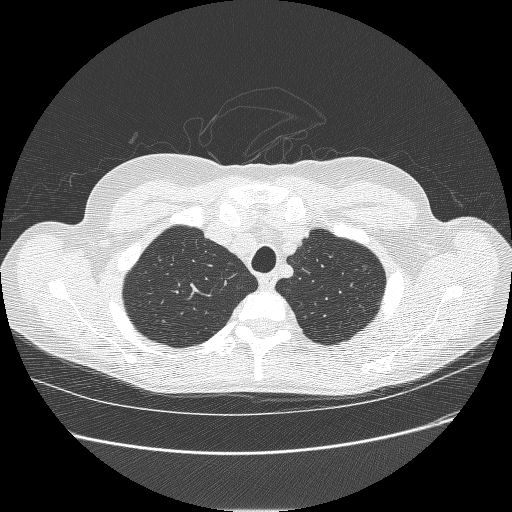
This is axial slice 211 of 238 (slice 1 is the lowest) of a chest CT; the image is 360 mm wide and the slice is 1.25 mm thick. Pulmonary nodule at left=362, top=266, right=366, bottom=270 (box = that reader's outline on this slice), outlined by one of the four readers; longest diameter on this slice 4.0 mm. That reader's ratings, for the whole nodule: texture 3/5 (part-solid); margin 1/5 (indistinct); sphericity 4/5; calcification absent; internal structure soft tissue; subtlety 4/5; malignancy likelihood 3/5. Scale key (1–5): texture non-solid→solid, margin indistinct→circumscribed, sphericity linear→round, subtlety extremely subtle→obvious, malignancy likelihood highly unlikely→highly suspicious of cancer. Box edges are in pixels from the top-left corner of the image.
Acquired at 120 kVp and reconstructed with the BONE kernel.